Axial chest CT slice 41 of 141 (counted from the lowest slice); tube voltage 120 kVp, convolution kernel STANDARD; slices 2.50 mm thick, image width 360 mm.
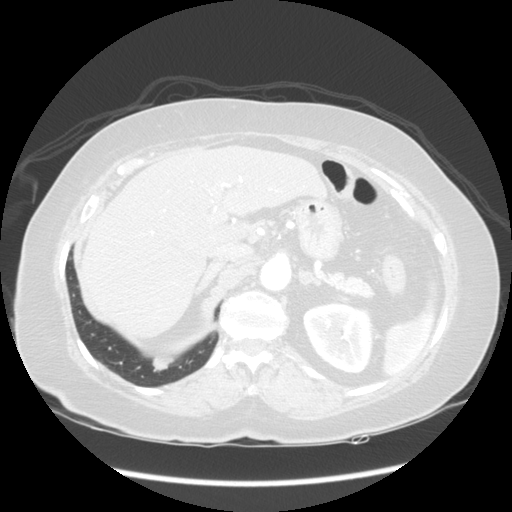
Pulmonary nodule outlined by all four readers; box left=151, top=354, right=177, bottom=372 (the union of the readers' outlines on this slice); longest diameter on this slice 18.2 mm on average over the four outlines (16.4–19.3 mm). The readers' prevailing ratings and who disagreed, for the whole nodule: texture 5/5 (solid) from all four readers; most readers (three of four) put margin at 4/5, others 3/5 (one); sphericity split among the readers: 3/5 (ovoid) (two), 4/5 (two); calcification absent, all four readers agreeing; internal structure soft tissue, all four readers agreeing; most readers (three of four) put subtlety at 5/5, others 4/5 (one); malignancy likelihood split among the readers: 4/5 (two), 5/5 (two). Scale key (1–5): texture non-solid→solid, margin indistinct→circumscribed, sphericity linear→round, subtlety extremely subtle→obvious, malignancy likelihood highly unlikely→highly suspicious of cancer. Box edges are in pixels from the top-left corner of the image.